Axial slice 215 of 266 of a chest CT (slice 1 is the lowest), reconstructed with the D kernel at 120 kVp; 1.00 mm slice thickness and 342 mm image width.
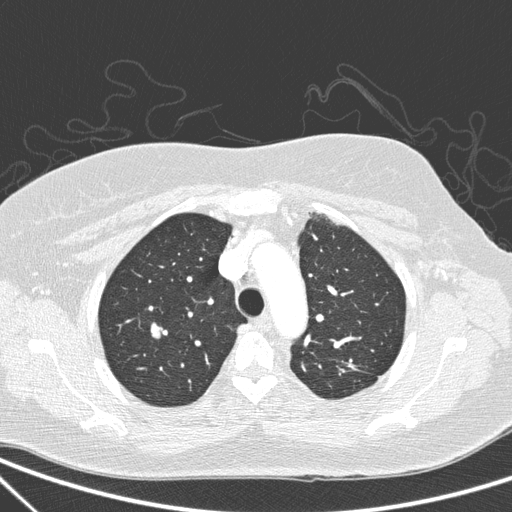
Pulmonary nodule outlined by all four readers; box left=150, top=322, right=162, bottom=339 (the union of the readers' outlines on this slice); median longest diameter on this slice 11.4 mm (readers' outlines 10.2–12.3 mm). Ratings, median across the readers with their spread, for the whole nodule: texture 5/5 (solid), all four readers agreeing; median margin 3/5 (readers ranged 2/5 to 5/5 (circumscribed)); median sphericity 4/5 (readers ranged 3/5 (ovoid) to 5/5 (round)); calcification absent, all four readers agreeing; internal structure soft tissue from all four readers; subtlety 5/5 from all four readers; median malignancy likelihood 5/5 (readers ranged 2–5). Scale key (1–5): texture non-solid→solid, margin indistinct→circumscribed, sphericity linear→round, subtlety extremely subtle→obvious, malignancy likelihood highly unlikely→highly suspicious of cancer. Box edges are in pixels from the top-left corner of the image.